Chest CT, axial plane, 120 kVp, kernel STANDARD. Slice 356/481 from the bottom of the scan; thickness 1.25 mm; image width 360 mm.
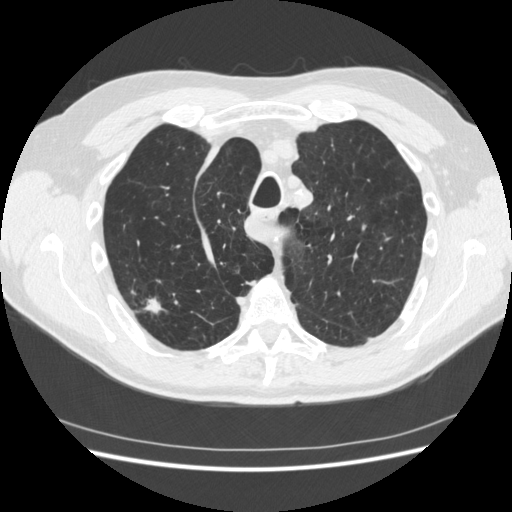
Two pulmonary nodules on this slice, listed from the image's left to its right. (1) Pulmonary nodule at left=135, top=292, right=172, bottom=317 (box = the union of the readers' outlines on this slice), outlined by all four readers; longest diameter on this slice 18.2 mm on average over the four outlines (14.1–27.1 mm). The readers' prevailing ratings and who disagreed, for the whole nodule: texture 5/5 (solid) by three of four readers; the rest gave 4/5 (one); margin split among the readers: 1/5 (indistinct) (one), 2/5 (one), 3/5 (one), 4/5 (one); sphericity split among the readers: 2/5 (one), 3/5 (ovoid) (one), 4/5 (one), 5/5 (round) (one); calcification absent from all four readers; internal structure soft tissue, all four readers agreeing; subtlety 5/5, all four readers agreeing; malignancy likelihood 5/5 by three of four readers; the rest gave 4/5 (one). (2) Pulmonary nodule at left=246, top=280, right=256, bottom=286 (box = the union of the readers' outlines on this slice), outlined by three of the four readers, two of them on this slice; longest diameter on this slice 5.1–7.6 mm across the two outlines. The readers' ratings, as ranges where they differ, for the whole nodule: texture 5/5 (solid), all three readers agreeing; margin from 1/5 (indistinct) to 4/5 across the three readers; sphericity from 2/5 to 3/5 (ovoid) across the three readers; calcification absent from all three readers; internal structure soft tissue from all three readers; subtlety 4–5/5 (the readers disagree); malignancy likelihood 3–5/5 (the readers disagree). Scale key (1–5): texture non-solid→solid, margin indistinct→circumscribed, sphericity linear→round, subtlety extremely subtle→obvious, malignancy likelihood highly unlikely→highly suspicious of cancer. Box edges are in pixels from the top-left corner of the image.